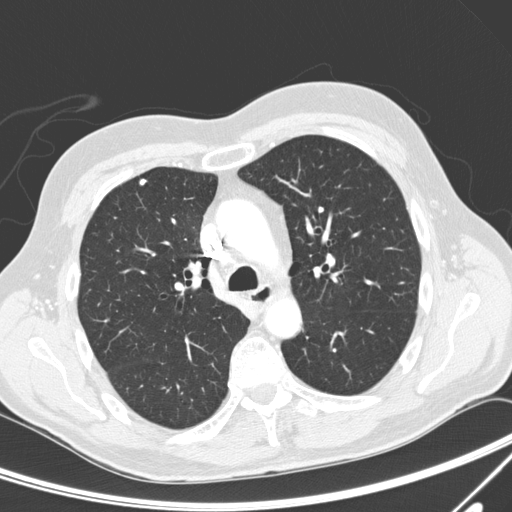
Chest CT, axial plane, 120 kVp, kernel D. Slice 183/300 from the bottom of the scan; thickness 2.00 mm; image width 347 mm.
Pulmonary nodule, outlined by all four readers. Box on this slice left=139, top=178, right=147, bottom=186, the union of the readers' outlines on this slice; longest diameter on this slice 5.2–6.8 mm across the four outlines. Ratings across the readers, for the whole nodule: texture 5/5 (solid), all four readers agreeing; margin from 4/5 to 5/5 (circumscribed) across the four readers; sphericity from 3/5 (ovoid) to 5/5 (round) across the four readers; calcification: solid calcification (three), absent (one); internal structure soft tissue from all four readers; subtlety 5/5 from all four readers; malignancy likelihood from 1/5 to 3/5 across the four readers. Scale key (1–5): texture non-solid→solid, margin indistinct→circumscribed, sphericity linear→round, subtlety extremely subtle→obvious, malignancy likelihood highly unlikely→highly suspicious of cancer. Box edges are in pixels from the top-left corner of the image.